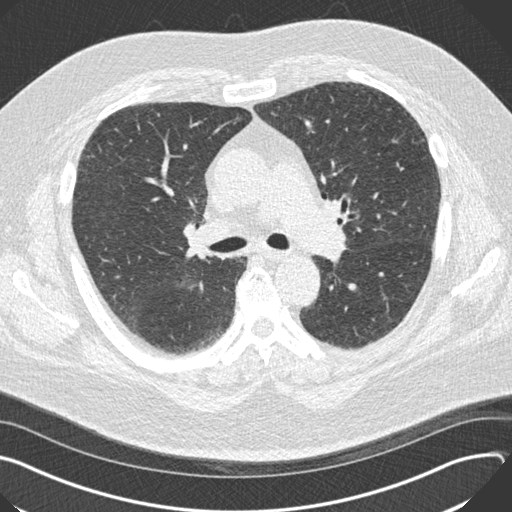
Axial slice 119 of 187 of a chest CT (slice 1 is the lowest), reconstructed with the B30f kernel at 120 kVp; 2.00 mm slice thickness and 380 mm image width.
No nodule 3 mm or larger was outlined here by any reader.